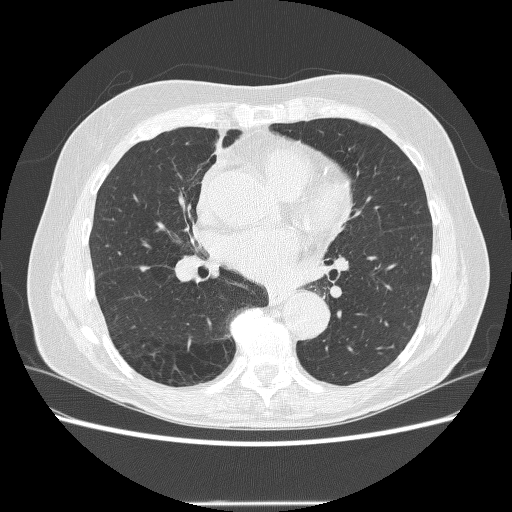
Axial slice 111 of 246 of a chest CT (slice 1 is the lowest), reconstructed with the BONE kernel at 120 kVp; 1.25 mm slice thickness and 360 mm image width.
Pulmonary nodule at left=140, top=266, right=151, bottom=272 (box = that reader's outline on this slice), outlined by one of the four readers; longest diameter on this slice 8.0 mm. That reader's ratings, for the whole nodule: texture 5/5 (solid); margin 5/5 (circumscribed); sphericity 3/5 (ovoid); calcification absent; internal structure soft tissue; subtlety 4/5; malignancy likelihood 3/5. Scale key (1–5): texture non-solid→solid, margin indistinct→circumscribed, sphericity linear→round, subtlety extremely subtle→obvious, malignancy likelihood highly unlikely→highly suspicious of cancer. Box edges are in pixels from the top-left corner of the image.